Axial slice 76 of 124 of a chest CT (slice 1 is the lowest), reconstructed with the B31s kernel at 130 kVp; 3.00 mm slice thickness and 336 mm image width.
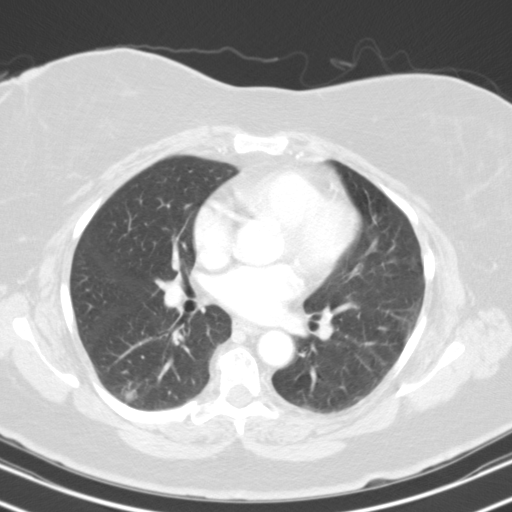
Pulmonary nodule, outlined by all four readers. Box on this slice left=125, top=389, right=136, bottom=401, the union of the readers' outlines on this slice; median longest diameter on this slice 7.8 mm (readers' outlines 4.6–8.9 mm). Median ratings and the readers' spread, for the whole nodule: texture 5/5 (solid) at the median of four readers, spread 4/5 to 5/5 (solid); median margin 4/5 (readers ranged 3/5 to 5/5 (circumscribed)); sphericity 5/5 (round) at the median of four readers, spread 4/5 to 5/5 (round); calcification split among the readers: solid calcification (two), absent (two); internal structure soft tissue, all four readers agreeing; median subtlety 5/5 (readers ranged 4–5); malignancy likelihood 2/5 at the median of four readers, spread 1–3. Scale key (1–5): texture non-solid→solid, margin indistinct→circumscribed, sphericity linear→round, subtlety extremely subtle→obvious, malignancy likelihood highly unlikely→highly suspicious of cancer. Box edges are in pixels from the top-left corner of the image.